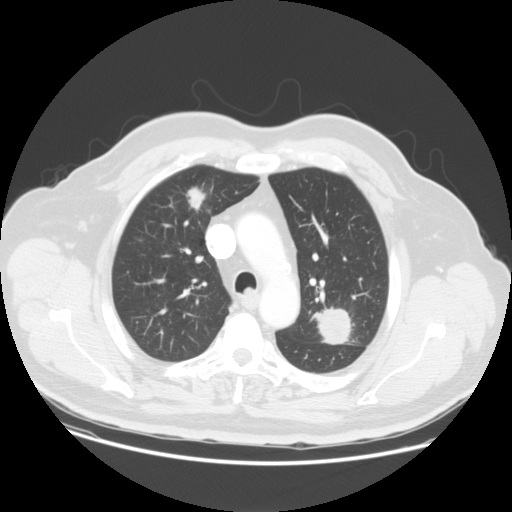
Chest CT, axial plane, 120 kVp, kernel STANDARD. Slice 113/149 from the bottom of the scan; thickness 2.50 mm; image width 400 mm.
Two pulmonary nodules are outlined on this slice; from the image's left to its right: (1) Pulmonary nodule, outlined by all four readers. Box on this slice left=184, top=186, right=207, bottom=213, the union of the readers' outlines on this slice; median longest diameter on this slice 19.4 mm (readers' outlines 18.9–21.6 mm). Ratings, median across the readers with their spread, for the whole nodule: texture 4.5/5 at the median of four readers, spread 1/5 (non-solid) to 5/5 (solid); margin 4/5, all four readers agreeing; median sphericity 3/5 (ovoid) (readers ranged 3/5 (ovoid) to 5/5 (round)); calcification absent, all four readers agreeing; internal structure soft tissue from all four readers; subtlety 5/5 from all four readers; median malignancy likelihood 5/5 (readers ranged 4–5). (2) Pulmonary nodule, outlined by three of the four readers. Box on this slice left=311, top=308, right=354, bottom=345, the union of the readers' outlines on this slice; longest diameter on this slice 32.0 mm on average over the three outlines (30.4–34.0 mm). The readers' prevailing ratings and who disagreed, for the whole nodule: texture 5/5 (solid), all three readers agreeing; most readers (two of three) put margin at 4/5, others 5/5 (circumscribed) (one); most readers (two of three) put sphericity at 4/5, others 5/5 (round) (one); calcification absent from all three readers; internal structure soft tissue from all three readers; subtlety 5/5 from all three readers; malignancy likelihood 5/5 by two of three readers; the rest gave 4/5 (one). Scale key (1–5): texture non-solid→solid, margin indistinct→circumscribed, sphericity linear→round, subtlety extremely subtle→obvious, malignancy likelihood highly unlikely→highly suspicious of cancer. Box edges are in pixels from the top-left corner of the image.